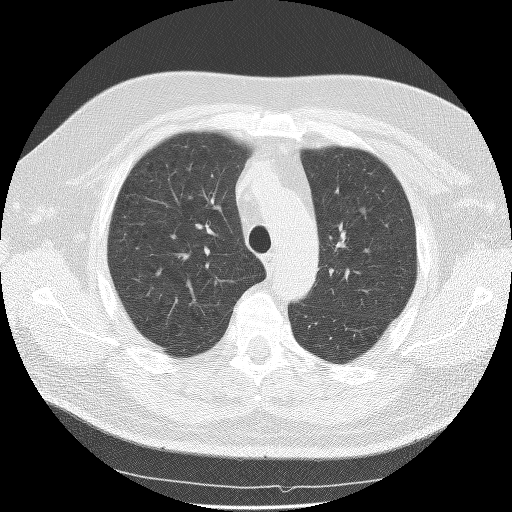
Axial chest CT slice 111 of 139 (counted from the lowest slice); tube voltage 140 kVp, convolution kernel BONE; slices 2.50 mm thick, image width 376 mm.
Pulmonary nodule outlined by three of the four readers; box left=359, top=206, right=366, bottom=213 (the union of the readers' outlines on this slice); median longest diameter on this slice 5.6 mm (readers' outlines 4.7–6.3 mm). Median ratings and the readers' spread, for the whole nodule: texture 1/5 (non-solid) at the median of three readers, spread 1/5 (non-solid) to 2/5; median margin 2/5 (readers ranged 2/5 to 3/5); median sphericity 4/5 (readers ranged 3/5 (ovoid) to 4/5); calcification absent from all three readers; internal structure soft tissue from all three readers; subtlety 2/5 at the median of three readers, spread 2–4; malignancy likelihood 3/5 at the median of three readers, spread 1–3. Scale key (1–5): texture non-solid→solid, margin indistinct→circumscribed, sphericity linear→round, subtlety extremely subtle→obvious, malignancy likelihood highly unlikely→highly suspicious of cancer. Box edges are in pixels from the top-left corner of the image.